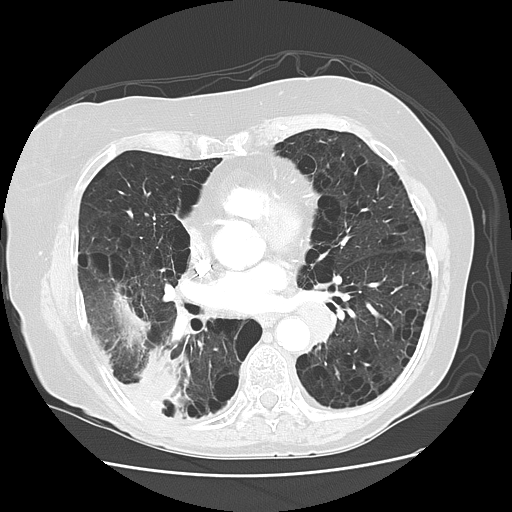
This is axial slice 59 of 125 (slice 1 is the lowest) of a chest CT; the image is 360 mm wide and the slice is 2.50 mm thick. Pulmonary nodule, outlined by one of the four readers. Box on this slice left=296, top=300, right=334, bottom=341, that reader's outline on this slice; longest diameter on this slice 30.7 mm. Ratings by that reader, for the whole nodule: texture 5/5 (solid); margin 5/5 (circumscribed); sphericity 5/5 (round); calcification absent; internal structure soft tissue; subtlety 3/5; malignancy likelihood 2/5. Scale key (1–5): texture non-solid→solid, margin indistinct→circumscribed, sphericity linear→round, subtlety extremely subtle→obvious, malignancy likelihood highly unlikely→highly suspicious of cancer. Box edges are in pixels from the top-left corner of the image.
Tube voltage 120 kVp; convolution kernel LUNG.